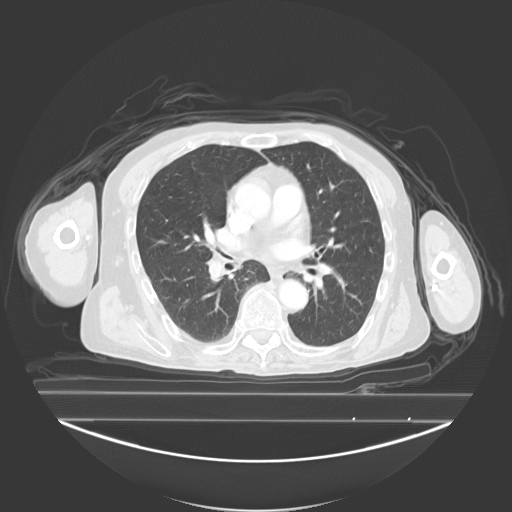
Axial chest CT slice 134 of 278 (counted from the lowest slice); tube voltage 130 kVp, convolution kernel B40s; slices 3.00 mm thick, image width 500 mm.
The readers outlined no nodule of 3 mm or more on this slice.